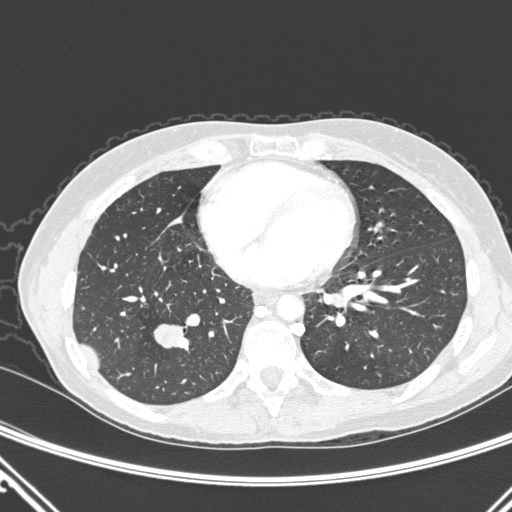
Slice 105/290 of a chest CT, counting up from the lowest; image width 339 mm, slice thickness 1.00 mm. Pulmonary nodule outlined by all four readers; box left=153, top=323, right=184, bottom=349 (the union of the readers' outlines on this slice); median longest diameter on this slice 19.7 mm (readers' outlines 18.7–20.4 mm). Ratings, median across the readers with their spread, for the whole nodule: texture 5/5 (solid), all four readers agreeing; margin 4.5/5 at the median of four readers, spread 4/5 to 5/5 (circumscribed); sphericity 4/5 at the median of four readers, spread 2/5 to 5/5 (round); calcification absent from all four readers; internal structure soft tissue from all four readers; subtlety 5/5 from all four readers; median malignancy likelihood 4.5/5 (readers ranged 3–5). Scale key (1–5): texture non-solid→solid, margin indistinct→circumscribed, sphericity linear→round, subtlety extremely subtle→obvious, malignancy likelihood highly unlikely→highly suspicious of cancer. Box edges are in pixels from the top-left corner of the image.
Scan settings: 120 kVp, D reconstruction kernel.